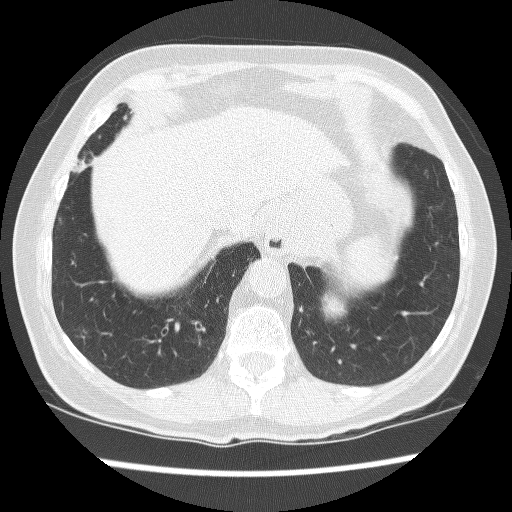
Slice 61/241 of a chest CT, counting up from the lowest; image width 312 mm, slice thickness 1.25 mm. Two pulmonary nodules on this slice, listed from the image's left to its right. (1) Pulmonary nodule, outlined by one of the four readers. Box on this slice left=57, top=217, right=63, bottom=225, that reader's outline on this slice; longest diameter on this slice 5.5 mm. That reader's ratings, for the whole nodule: texture 1/5 (non-solid); margin 1/5 (indistinct); sphericity 4/5; calcification absent; internal structure soft tissue; subtlety 2/5; malignancy likelihood 3/5. (2) Pulmonary nodule outlined by one of the four readers; box left=299, top=305, right=303, bottom=313 (that reader's outline on this slice); longest diameter on this slice 5.0 mm. That reader's ratings, for the whole nodule: texture 4/5; margin 2/5; sphericity 3/5 (ovoid); calcification absent; internal structure soft tissue; subtlety 3/5; malignancy likelihood 3/5. Scale key (1–5): texture non-solid→solid, margin indistinct→circumscribed, sphericity linear→round, subtlety extremely subtle→obvious, malignancy likelihood highly unlikely→highly suspicious of cancer. Box edges are in pixels from the top-left corner of the image.
Acquired at 120 kVp and reconstructed with the BONE kernel.